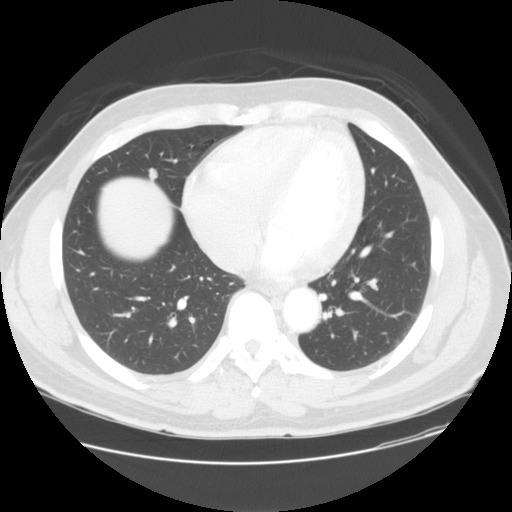
Axial chest CT slice 61 of 144 (counted from the lowest slice); 2.50 mm thick, image width 400 mm. Pulmonary nodule outlined by all four readers; box left=148, top=167, right=159, bottom=181 (the union of the readers' outlines on this slice); median longest diameter on this slice 10.5 mm (readers' outlines 8.7–11.1 mm). Ratings, median across the readers with their spread, for the whole nodule: texture 5/5 (solid), all four readers agreeing; median margin 4.5/5 (readers ranged 4/5 to 5/5 (circumscribed)); median sphericity 4/5 (readers ranged 3/5 (ovoid) to 5/5 (round)); calcification: absent (three), central calcification (one); internal structure soft tissue from all four readers; subtlety 4.5/5 at the median of four readers, spread 4–5; malignancy likelihood 2.5/5 at the median of four readers, spread 1–4. Scale key (1–5): texture non-solid→solid, margin indistinct→circumscribed, sphericity linear→round, subtlety extremely subtle→obvious, malignancy likelihood highly unlikely→highly suspicious of cancer. Box edges are in pixels from the top-left corner of the image.
Scan settings: 120 kVp, STANDARD reconstruction kernel.